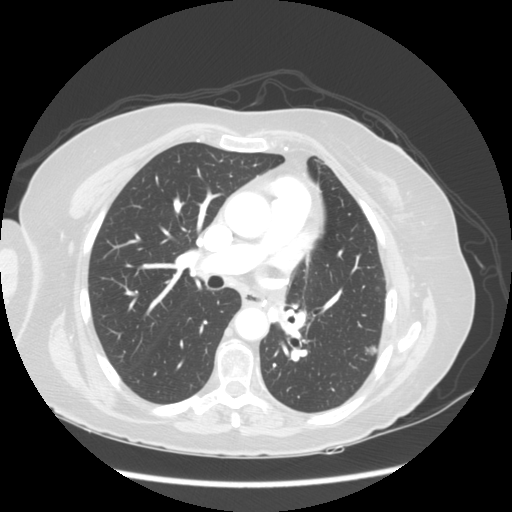
Axial chest CT slice 93 of 141 (counted from the lowest slice); tube voltage 120 kVp, convolution kernel STANDARD; slices 2.50 mm thick, image width 360 mm.
Pulmonary nodule at left=364, top=344, right=378, bottom=358 (box = the union of the readers' outlines on this slice), outlined by all four readers; longest diameter on this slice 9.2 mm on average over the four outlines (7.9–11.0 mm). Ratings, by the readers' most common answer with dissent counted, for the whole nodule: texture 5/5 (solid), all four readers agreeing; most readers (three of four) put margin at 4/5, others 3/5 (one); sphericity 3/5 (ovoid) by two of four readers; the rest gave 2/5 (one), 4/5 (one); calcification absent, all four readers agreeing; internal structure soft tissue, all four readers agreeing; subtlety 5/5 by three of four readers; the rest gave 4/5 (one); malignancy likelihood 4/5 by two of four readers; the rest gave 3/5 (one), 5/5 (one). Scale key (1–5): texture non-solid→solid, margin indistinct→circumscribed, sphericity linear→round, subtlety extremely subtle→obvious, malignancy likelihood highly unlikely→highly suspicious of cancer. Box edges are in pixels from the top-left corner of the image.